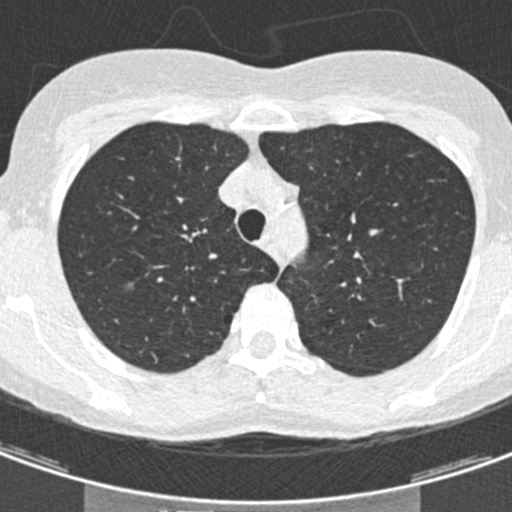
Axial slice 336 of 429 of a chest CT (slice 1 is the lowest), reconstructed with the B30f kernel at 120 kVp; 0.75 mm slice thickness and 275 mm image width.
Pulmonary nodule, outlined by all four readers, two of them on this slice. Box on this slice left=125, top=283, right=133, bottom=290, the union of the readers' outlines on this slice; longest diameter on this slice 5.0 mm on average over the two outlines (4.6–5.4 mm). The readers' prevailing ratings and who disagreed, for the whole nodule: texture split among the readers: 3/5 (part-solid) (two), 4/5 (two); margin 3/5 by two of four readers; the rest gave 1/5 (indistinct) (one), 4/5 (one); sphericity 2/5 by two of four readers; the rest gave 3/5 (ovoid) (one), 5/5 (round) (one); calcification absent, all four readers agreeing; internal structure soft tissue, all four readers agreeing; subtlety 5/5 by two of four readers; the rest gave 3/5 (one), 4/5 (one); malignancy likelihood split among the readers: 3/5 (two), 4/5 (two). Scale key (1–5): texture non-solid→solid, margin indistinct→circumscribed, sphericity linear→round, subtlety extremely subtle→obvious, malignancy likelihood highly unlikely→highly suspicious of cancer. Box edges are in pixels from the top-left corner of the image.